One axial slice (302 of 529, counting up from the lowest) of a chest CT acquired at 120 kVp with the B30f kernel; the image is 360 mm wide and the slice is 0.75 mm thick.
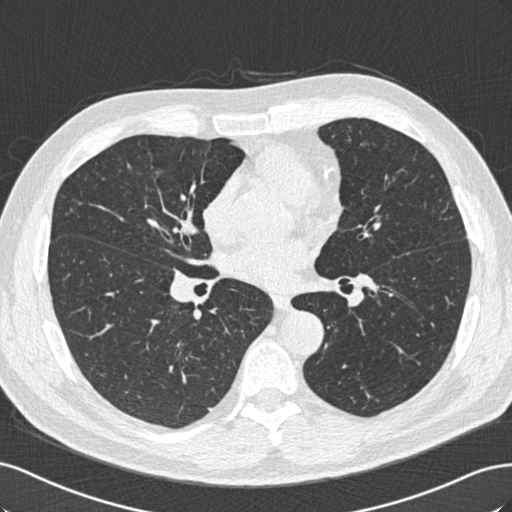
Pulmonary nodule at left=208, top=408, right=213, bottom=411 (box = the union of the readers' outlines on this slice), outlined by all four readers, two of them on this slice; longest diameter on this slice 2.8 mm on average over the two outlines (2.5–3.1 mm). Ratings, by the readers' most common answer with dissent counted, for the whole nodule: texture 5/5 (solid) from all four readers; most readers (three of four) put margin at 5/5 (circumscribed), others 4/5 (one); sphericity 5/5 (round) by two of four readers; the rest gave 3/5 (ovoid) (one), 4/5 (one); calcification absent from all four readers; internal structure soft tissue from all four readers; subtlety 5/5 by two of four readers; the rest gave 3/5 (one), 4/5 (one); malignancy likelihood 3/5 by two of four readers; the rest gave 2/5 (one), 5/5 (one). Scale key (1–5): texture non-solid→solid, margin indistinct→circumscribed, sphericity linear→round, subtlety extremely subtle→obvious, malignancy likelihood highly unlikely→highly suspicious of cancer. Box edges are in pixels from the top-left corner of the image.